Axial chest CT slice 169 of 308 (counted from the lowest slice); tube voltage 120 kVp, convolution kernel B45f; slices 1.00 mm thick, image width 300 mm.
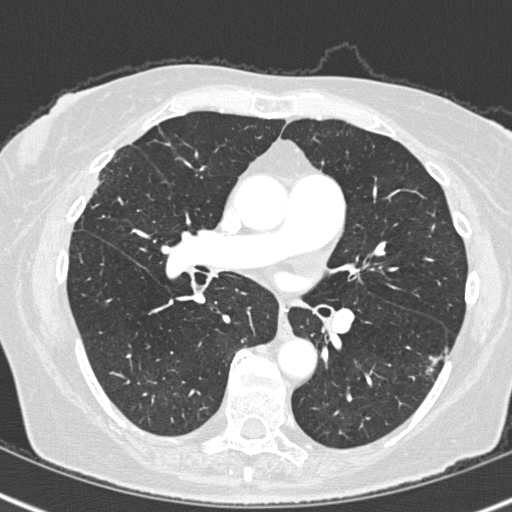
Pulmonary nodule at left=425, top=354, right=443, bottom=376 (box = the union of the readers' outlines on this slice), outlined by all four readers, two of them on this slice; longest diameter on this slice 8.9–15.9 mm across the two outlines. The readers' ratings, as ranges where they differ, for the whole nodule: texture from 4/5 to 5/5 (solid) across the four readers; margin from 3/5 to 4/5 across the four readers; sphericity from 3/5 (ovoid) to 5/5 (round) across the four readers; calcification absent from all four readers; internal structure soft tissue from all four readers; subtlety from 4/5 to 5/5 across the four readers; malignancy likelihood 4–5/5 (the readers disagree). Scale key (1–5): texture non-solid→solid, margin indistinct→circumscribed, sphericity linear→round, subtlety extremely subtle→obvious, malignancy likelihood highly unlikely→highly suspicious of cancer. Box edges are in pixels from the top-left corner of the image.